One axial slice (73 of 143, counting up from the lowest) of a chest CT acquired at 120 kVp with the LUNG kernel; the image is 400 mm wide and the slice is 2.50 mm thick.
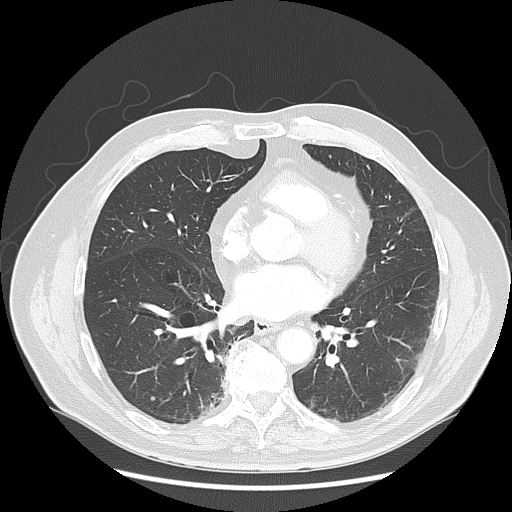
Pulmonary nodule, outlined by one of the four readers. Box on this slice left=150, top=396, right=156, bottom=402, that reader's outline on this slice; longest diameter on this slice 5.2 mm. That reader's ratings, for the whole nodule: texture 5/5 (solid); margin 4/5; sphericity 5/5 (round); calcification absent; internal structure soft tissue; subtlety 3/5; malignancy likelihood 3/5. Scale key (1–5): texture non-solid→solid, margin indistinct→circumscribed, sphericity linear→round, subtlety extremely subtle→obvious, malignancy likelihood highly unlikely→highly suspicious of cancer. Box edges are in pixels from the top-left corner of the image.